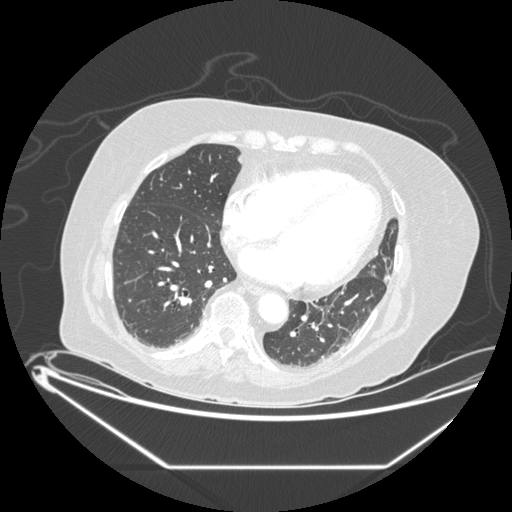
Axial slice 63 of 197 of a chest CT (slice 1 is the lowest), reconstructed with the STANDARD kernel at 120 kVp; 1.25 mm slice thickness and 440 mm image width.
Pulmonary nodule at left=389, top=223, right=396, bottom=230 (box = the one reader's outline on this slice), outlined by three of the four readers, one of them on this slice; longest diameter on this slice 7.3 mm. Median ratings and the readers' spread, for the whole nodule: texture 5/5 (solid), all three readers agreeing; margin 4/5 at the median of three readers, spread 4/5 to 5/5 (circumscribed); sphericity 4/5 at the median of three readers, spread 4/5 to 5/5 (round); calcification absent from all three readers; internal structure soft tissue, all three readers agreeing; median subtlety 3/5 (readers ranged 3–4); median malignancy likelihood 3/5 (readers ranged 2–3). Scale key (1–5): texture non-solid→solid, margin indistinct→circumscribed, sphericity linear→round, subtlety extremely subtle→obvious, malignancy likelihood highly unlikely→highly suspicious of cancer. Box edges are in pixels from the top-left corner of the image.